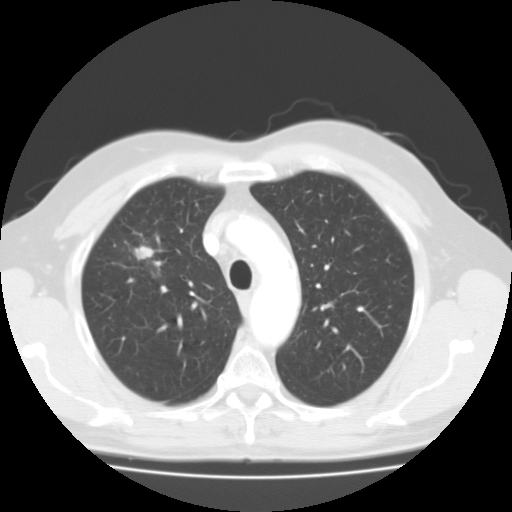
Axial slice 84 of 109 of a chest CT (slice 1 is the lowest), reconstructed with the FC01 kernel at 135 kVp; 3.00 mm slice thickness and 369 mm image width.
Pulmonary nodule at left=132, top=245, right=154, bottom=261 (box = the union of the readers' outlines on this slice), outlined by three of the four readers; longest diameter on this slice 14.0–16.9 mm across the three outlines. The readers' ratings, as ranges where they differ, for the whole nodule: texture from 4/5 to 5/5 (solid) across the three readers; margin from 1/5 (indistinct) to 4/5 across the three readers; sphericity from 2/5 to 3/5 (ovoid) across the three readers; calcification absent from all three readers; internal structure soft tissue, all three readers agreeing; subtlety 5/5, all three readers agreeing; malignancy likelihood from 3/5 to 5/5 across the three readers. Scale key (1–5): texture non-solid→solid, margin indistinct→circumscribed, sphericity linear→round, subtlety extremely subtle→obvious, malignancy likelihood highly unlikely→highly suspicious of cancer. Box edges are in pixels from the top-left corner of the image.